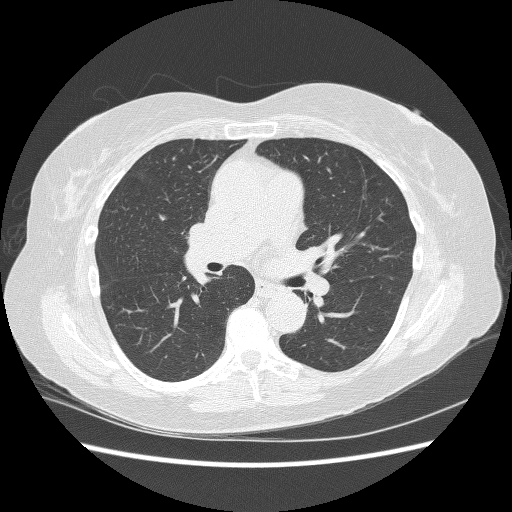
One axial slice (144 of 240, counting up from the lowest) of a chest CT acquired at 120 kVp with the BONE kernel; the image is 360 mm wide and the slice is 1.25 mm thick.
Pulmonary nodule at left=158, top=213, right=167, bottom=222 (box = the union of the readers' outlines on this slice), outlined by two of the four readers; longest diameter on this slice 6.6 mm on average over the two outlines (6.0–7.2 mm). The readers' prevailing ratings and who disagreed, for the whole nodule: texture split among the readers: 4/5 (one), 5/5 (solid) (one); margin split among the readers: 4/5 (one), 5/5 (circumscribed) (one); sphericity split among the readers: 2/5 (one), 3/5 (ovoid) (one); calcification absent, both readers agreeing; internal structure soft tissue, both readers agreeing; subtlety split among the readers: 3/5 (one), 4/5 (one); malignancy likelihood split among the readers: 1/5 (one), 2/5 (one). Scale key (1–5): texture non-solid→solid, margin indistinct→circumscribed, sphericity linear→round, subtlety extremely subtle→obvious, malignancy likelihood highly unlikely→highly suspicious of cancer. Box edges are in pixels from the top-left corner of the image.